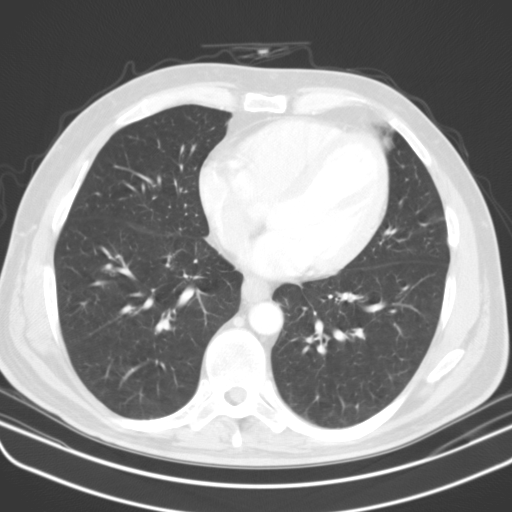
Axial chest CT slice 74 of 134 (counted from the lowest slice); 3.00 mm thick, image width 366 mm. This slice carries no reader outline of a nodule 3 mm or larger.
Tube voltage 130 kVp; convolution kernel B31s.